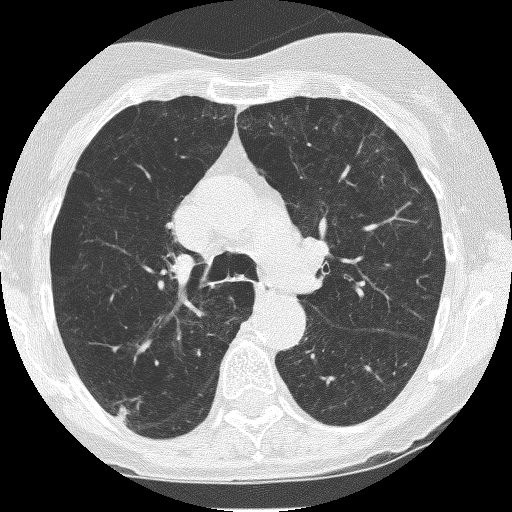
One axial slice (155 of 235, counting up from the lowest) of a chest CT acquired at 120 kVp with the BONE kernel; the image is 275 mm wide and the slice is 1.25 mm thick.
Pulmonary nodule, outlined by two of the four readers. Box on this slice left=116, top=405, right=127, bottom=421, the union of the readers' outlines on this slice; longest diameter on this slice 8.4 mm on average over the two outlines (8.0–8.9 mm). The readers' prevailing ratings and who disagreed, for the whole nodule: texture 5/5 (solid) from both readers; margin 4/5 from both readers; sphericity split among the readers: 2/5 (one), 3/5 (ovoid) (one); calcification absent from both readers; internal structure soft tissue, both readers agreeing; subtlety 5/5 from both readers; malignancy likelihood 3/5, both readers agreeing. Scale key (1–5): texture non-solid→solid, margin indistinct→circumscribed, sphericity linear→round, subtlety extremely subtle→obvious, malignancy likelihood highly unlikely→highly suspicious of cancer. Box edges are in pixels from the top-left corner of the image.